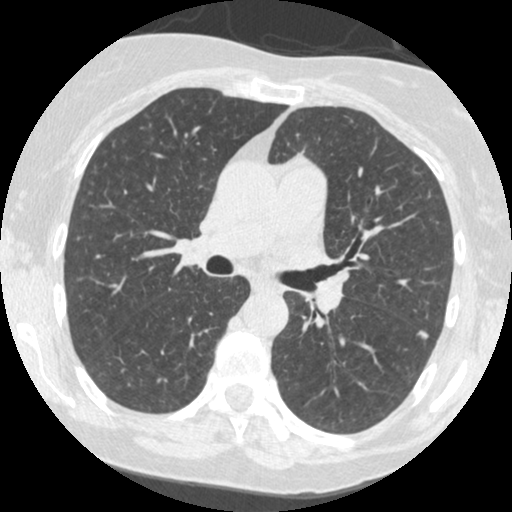
Axial chest CT slice 262 of 484 (counted from the lowest slice); tube voltage 120 kVp, convolution kernel STANDARD; slices 1.25 mm thick, image width 300 mm.
Pulmonary nodule at left=417, top=329, right=430, bottom=340 (box = the union of the readers' outlines on this slice), outlined by all four readers; median longest diameter on this slice 6.7 mm (readers' outlines 5.5–8.0 mm). Median ratings and the readers' spread, for the whole nodule: texture 5/5 (solid), all four readers agreeing; margin 4.5/5 at the median of four readers, spread 4/5 to 5/5 (circumscribed); median sphericity 3.5/5 (readers ranged 3/5 (ovoid) to 4/5); calcification absent from all four readers; internal structure soft tissue from all four readers; median subtlety 5/5 (readers ranged 4–5); median malignancy likelihood 2/5 (readers ranged 2–4). Scale key (1–5): texture non-solid→solid, margin indistinct→circumscribed, sphericity linear→round, subtlety extremely subtle→obvious, malignancy likelihood highly unlikely→highly suspicious of cancer. Box edges are in pixels from the top-left corner of the image.